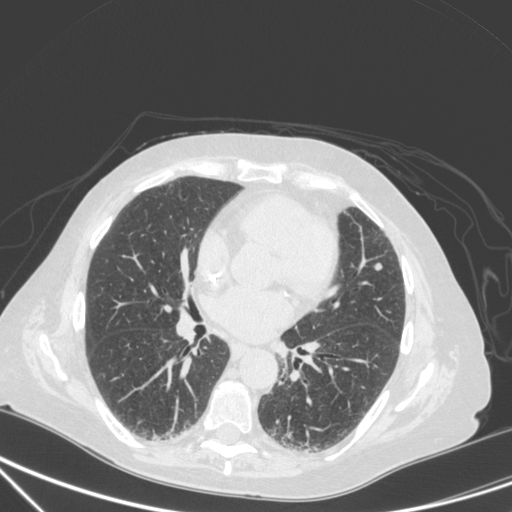
One axial slice (158 of 350, counting up from the lowest) of a chest CT acquired at 120 kVp with the C kernel; the image is 371 mm wide and the slice is 1.50 mm thick.
Pulmonary nodule outlined by all four readers; box left=372, top=262, right=384, bottom=271 (the union of the readers' outlines on this slice); the four outlines give a longest diameter on this slice between 6.2 and 8.8 mm. Ratings across the readers, for the whole nodule: texture from 4/5 to 5/5 (solid) across the four readers; margin from 4/5 to 5/5 (circumscribed) across the four readers; sphericity from 3/5 (ovoid) to 4/5 across the four readers; calcification absent from all four readers; internal structure soft tissue, all four readers agreeing; subtlety 5/5, all four readers agreeing; malignancy likelihood from 2/5 to 5/5 across the four readers. Scale key (1–5): texture non-solid→solid, margin indistinct→circumscribed, sphericity linear→round, subtlety extremely subtle→obvious, malignancy likelihood highly unlikely→highly suspicious of cancer. Box edges are in pixels from the top-left corner of the image.